One axial slice (386 of 506, counting up from the lowest) of a chest CT acquired at 120 kVp with the B30f kernel; the image is 358 mm wide and the slice is 0.75 mm thick.
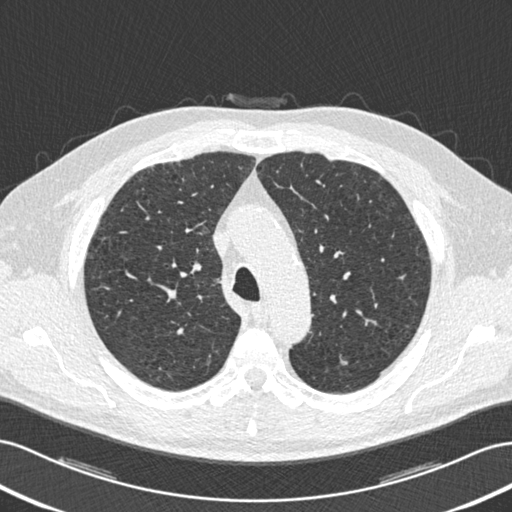
Pulmonary nodule, outlined by two of the four readers. Box on this slice left=340, top=359, right=348, bottom=365, the union of the readers' outlines on this slice; the two outlines give a longest diameter on this slice between 4.7 and 6.6 mm. The readers' ratings, as ranges where they differ, for the whole nodule: texture 5/5 (solid), both readers agreeing; margin from 4/5 to 5/5 (circumscribed) across the two readers; sphericity from 3/5 (ovoid) to 4/5 across the two readers; calcification absent, both readers agreeing; internal structure soft tissue, both readers agreeing; subtlety 3–5/5 (the readers disagree); malignancy likelihood 3/5, both readers agreeing. Scale key (1–5): texture non-solid→solid, margin indistinct→circumscribed, sphericity linear→round, subtlety extremely subtle→obvious, malignancy likelihood highly unlikely→highly suspicious of cancer. Box edges are in pixels from the top-left corner of the image.